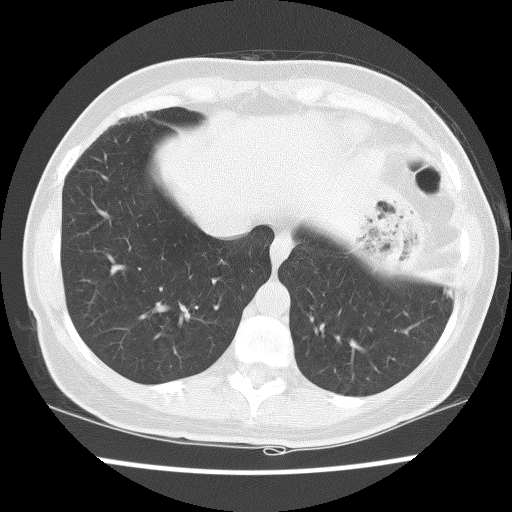
Slice 36/115 of a chest CT, counting up from the lowest; image width 300 mm, slice thickness 2.50 mm. Pulmonary nodule at left=444, top=288, right=452, bottom=298 (box = that reader's outline on this slice), outlined by one of the four readers; longest diameter on this slice 7.2 mm. Ratings by that reader, for the whole nodule: texture 5/5 (solid); margin 2/5; sphericity 4/5; calcification absent; internal structure soft tissue; subtlety 4/5; malignancy likelihood 3/5. Scale key (1–5): texture non-solid→solid, margin indistinct→circumscribed, sphericity linear→round, subtlety extremely subtle→obvious, malignancy likelihood highly unlikely→highly suspicious of cancer. Box edges are in pixels from the top-left corner of the image.
Acquired at 140 kVp and reconstructed with the BONE kernel.